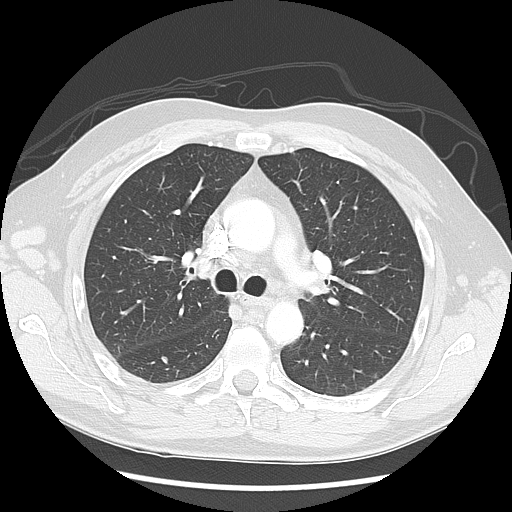
Axial slice 95 of 139 of a chest CT (slice 1 is the lowest), reconstructed with the LUNG kernel at 120 kVp; 2.50 mm slice thickness and 360 mm image width.
Pulmonary nodule outlined by one of the four readers; box left=161, top=356, right=167, bottom=362 (that reader's outline on this slice); longest diameter on this slice 4.7 mm. That reader's ratings, for the whole nodule: texture 5/5 (solid); margin 5/5 (circumscribed); sphericity 3/5 (ovoid); calcification absent; internal structure soft tissue; subtlety 3/5; malignancy likelihood 2/5. Scale key (1–5): texture non-solid→solid, margin indistinct→circumscribed, sphericity linear→round, subtlety extremely subtle→obvious, malignancy likelihood highly unlikely→highly suspicious of cancer. Box edges are in pixels from the top-left corner of the image.